Chest CT, axial plane, 120 kVp, kernel STANDARD. Slice 68/253 from the bottom of the scan; thickness 1.25 mm; image width 380 mm.
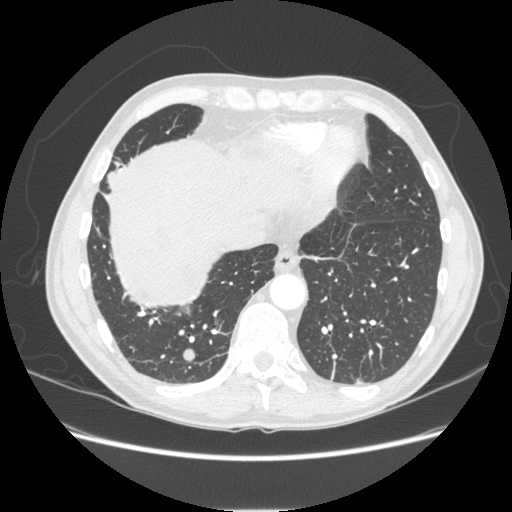
Pulmonary nodule, outlined by all four readers. Box on this slice left=183, top=348, right=195, bottom=362, the union of the readers' outlines on this slice; longest diameter on this slice 9.6–10.7 mm across the four outlines. The readers' ratings, as ranges where they differ, for the whole nodule: texture 5/5 (solid) from all four readers; margin 5/5 (circumscribed), all four readers agreeing; sphericity from 4/5 to 5/5 (round) across the four readers; calcification absent from all four readers; internal structure soft tissue from all four readers; subtlety rated between 3 and 5 out of 5 by the four readers; malignancy likelihood 2–5/5 (the readers disagree). Scale key (1–5): texture non-solid→solid, margin indistinct→circumscribed, sphericity linear→round, subtlety extremely subtle→obvious, malignancy likelihood highly unlikely→highly suspicious of cancer. Box edges are in pixels from the top-left corner of the image.